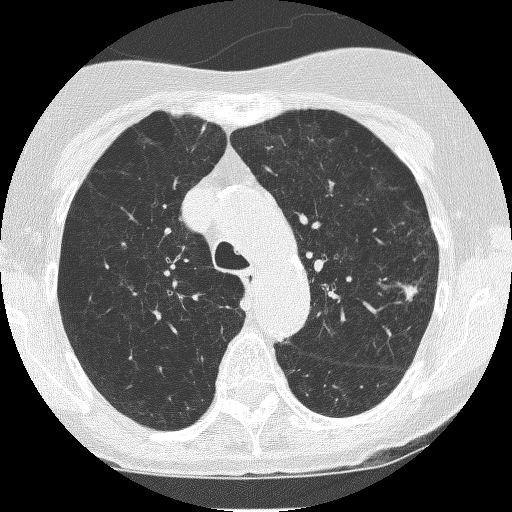
Chest CT, axial plane, 120 kVp, kernel BONE. Slice 170/235 from the bottom of the scan; thickness 1.25 mm; image width 275 mm.
Pulmonary nodule outlined by all four readers; box left=397, top=282, right=419, bottom=302 (the union of the readers' outlines on this slice); longest diameter on this slice 11.5 mm on average over the four outlines (10.4–13.3 mm). Ratings, by the readers' most common answer with dissent counted, for the whole nodule: most readers (three of four) put texture at 5/5 (solid), others 4/5 (one); margin 4/5 by three of four readers; the rest gave 1/5 (indistinct) (one); sphericity 4/5 by two of four readers; the rest gave 2/5 (one), 3/5 (ovoid) (one); calcification absent by three of four readers, central calcification (one); internal structure soft tissue, all four readers agreeing; most readers (three of four) put subtlety at 5/5, others 4/5 (one); malignancy likelihood 5/5 by three of four readers; the rest gave 3/5 (one). Scale key (1–5): texture non-solid→solid, margin indistinct→circumscribed, sphericity linear→round, subtlety extremely subtle→obvious, malignancy likelihood highly unlikely→highly suspicious of cancer. Box edges are in pixels from the top-left corner of the image.